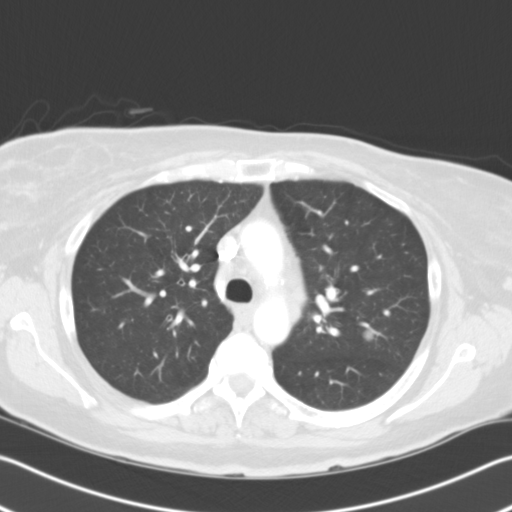
Chest CT, axial plane, 120 kVp, kernel B31f. Slice 83/118 from the bottom of the scan; thickness 3.00 mm; image width 342 mm.
Pulmonary nodule, outlined by all four readers. Box on this slice left=363, top=330, right=374, bottom=341, the union of the readers' outlines on this slice; median longest diameter on this slice 7.3 mm (readers' outlines 7.0–8.2 mm). Ratings, median across the readers with their spread, for the whole nodule: texture 5/5 (solid), all four readers agreeing; median margin 5/5 (circumscribed) (readers ranged 4/5 to 5/5 (circumscribed)); sphericity 5/5 (round) at the median of four readers, spread 3/5 (ovoid) to 5/5 (round); calcification absent, all four readers agreeing; internal structure: soft tissue (three), air (one); subtlety 4/5 at the median of four readers, spread 3–5; median malignancy likelihood 3.5/5 (readers ranged 2–4). Scale key (1–5): texture non-solid→solid, margin indistinct→circumscribed, sphericity linear→round, subtlety extremely subtle→obvious, malignancy likelihood highly unlikely→highly suspicious of cancer. Box edges are in pixels from the top-left corner of the image.